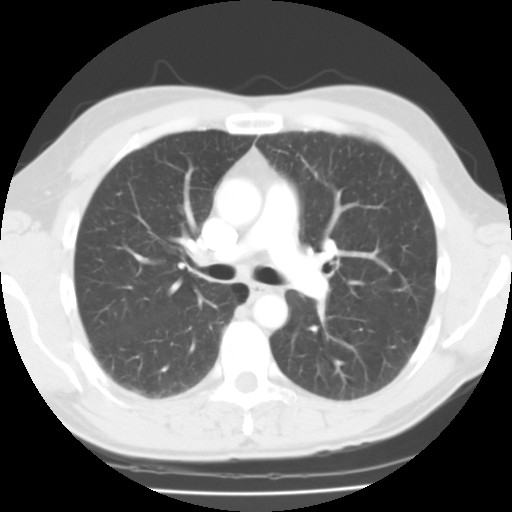
Slice 64/102 of a chest CT, counting up from the lowest; image width 331 mm, slice thickness 3.00 mm. Pulmonary nodule at left=178, top=204, right=184, bottom=217 (box = the union of the readers' outlines on this slice), outlined by two of the four readers; longest diameter on this slice 8.2 mm on average over the two outlines (7.6–8.8 mm). The readers' prevailing ratings and who disagreed, for the whole nodule: texture split among the readers: 3/5 (part-solid) (one), 5/5 (solid) (one); margin split among the readers: 3/5 (one), 4/5 (one); sphericity split among the readers: 3/5 (ovoid) (one), 5/5 (round) (one); calcification absent from both readers; internal structure soft tissue from both readers; subtlety split among the readers: 1/5 (one), 3/5 (one); malignancy likelihood split among the readers: 1/5 (one), 3/5 (one). Scale key (1–5): texture non-solid→solid, margin indistinct→circumscribed, sphericity linear→round, subtlety extremely subtle→obvious, malignancy likelihood highly unlikely→highly suspicious of cancer. Box edges are in pixels from the top-left corner of the image.
Acquired at 135 kVp and reconstructed with the FC01 kernel.